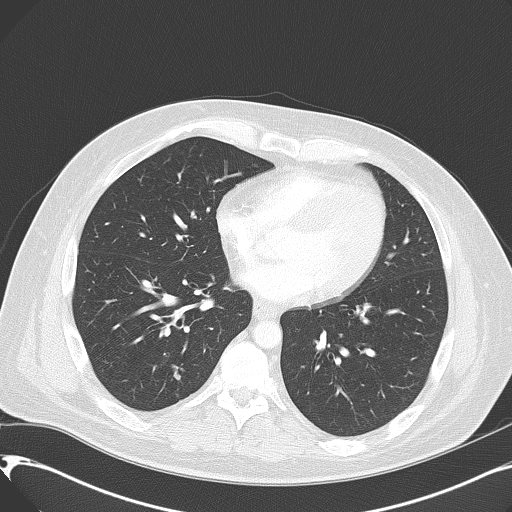
Slice 236/416 of a chest CT, counting up from the lowest; image width 370 mm, slice thickness 2.00 mm. Pulmonary nodule, outlined by one of the four readers. Box on this slice left=174, top=371, right=181, bottom=381, that reader's outline on this slice; longest diameter on this slice 7.8 mm. That reader's ratings, for the whole nodule: texture 1/5 (non-solid); margin 2/5; sphericity 5/5 (round); calcification absent; internal structure soft tissue; subtlety 1/5; malignancy likelihood 2/5. Scale key (1–5): texture non-solid→solid, margin indistinct→circumscribed, sphericity linear→round, subtlety extremely subtle→obvious, malignancy likelihood highly unlikely→highly suspicious of cancer. Box edges are in pixels from the top-left corner of the image.
Tube voltage 120 kVp; convolution kernel B70f.